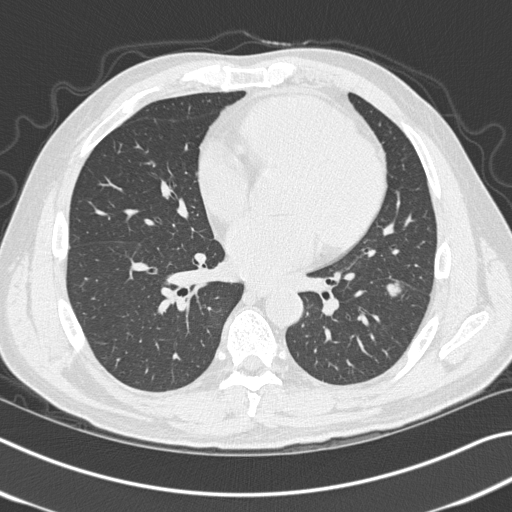
This is axial slice 166 of 327 (slice 1 is the lowest) of a chest CT; the image is 340 mm wide and the slice is 1.00 mm thick. Pulmonary nodule at left=385, top=277, right=408, bottom=298 (box = the union of the readers' outlines on this slice), outlined by all four readers; the four outlines give a longest diameter on this slice between 11.1 and 15.3 mm. The readers' ratings, as ranges where they differ, for the whole nodule: texture 5/5 (solid) from all four readers; margin from 4/5 to 5/5 (circumscribed) across the four readers; sphericity from 3/5 (ovoid) to 5/5 (round) across the four readers; calcification absent, all four readers agreeing; internal structure soft tissue from all four readers; subtlety 4–5/5 (the readers disagree); malignancy likelihood from 3/5 to 5/5 across the four readers. Scale key (1–5): texture non-solid→solid, margin indistinct→circumscribed, sphericity linear→round, subtlety extremely subtle→obvious, malignancy likelihood highly unlikely→highly suspicious of cancer. Box edges are in pixels from the top-left corner of the image.
Scan settings: 120 kVp, B45f reconstruction kernel.